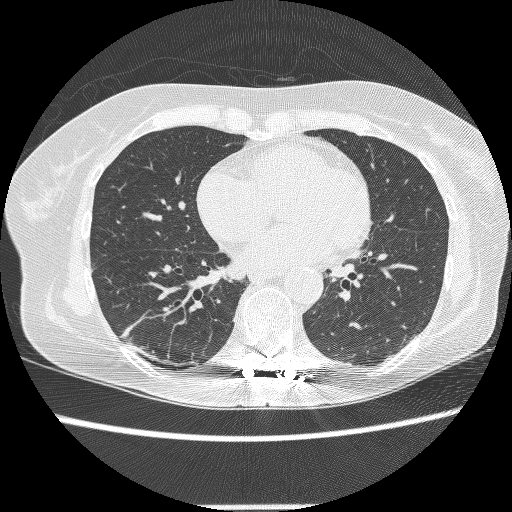
Chest CT, axial plane, 140 kVp, kernel BONE. Slice 129/274 from the bottom of the scan; thickness 1.25 mm; image width 315 mm.
None of the four readers outlined a nodule of 3 mm or more on this slice.